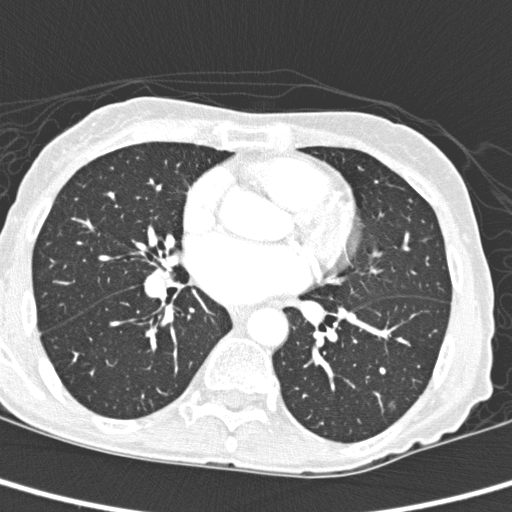
Axial chest CT slice 136 of 280 (counted from the lowest slice); tube voltage 120 kVp, convolution kernel D; slices 1.00 mm thick, image width 289 mm.
Pulmonary nodule outlined by two of the four readers; box left=386, top=400, right=396, bottom=410 (the union of the readers' outlines on this slice); median longest diameter on this slice 4.7 mm (readers' outlines 2.8–6.6 mm). Median ratings and the readers' spread, for the whole nodule: median texture 3.5/5 (readers ranged 3/5 (part-solid) to 4/5); margin 4/5, both readers agreeing; median sphericity 4.5/5 (readers ranged 4/5 to 5/5 (round)); calcification absent from both readers; internal structure soft tissue, both readers agreeing; subtlety 4.5/5 at the median of two readers, spread 4–5; median malignancy likelihood 3/5 (readers ranged 2–4). Scale key (1–5): texture non-solid→solid, margin indistinct→circumscribed, sphericity linear→round, subtlety extremely subtle→obvious, malignancy likelihood highly unlikely→highly suspicious of cancer. Box edges are in pixels from the top-left corner of the image.